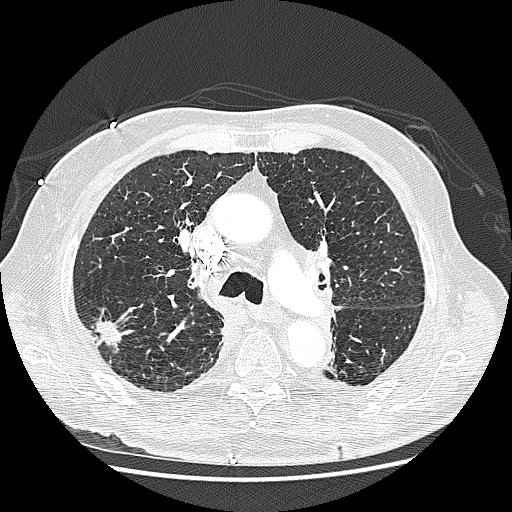
This is axial slice 171 of 242 (slice 1 is the lowest) of a chest CT; the image is 360 mm wide and the slice is 1.25 mm thick. Pulmonary nodule, outlined by three of the four readers. Box on this slice left=94, top=318, right=123, bottom=349, the union of the readers' outlines on this slice; median longest diameter on this slice 22.1 mm (readers' outlines 18.0–23.4 mm). Ratings, median across the readers with their spread, for the whole nodule: texture 5/5 (solid), all three readers agreeing; margin 4/5 at the median of three readers, spread 3/5 to 5/5 (circumscribed); median sphericity 4/5 (readers ranged 3/5 (ovoid) to 4/5); calcification absent, all three readers agreeing; internal structure soft tissue from all three readers; median subtlety 5/5 (readers ranged 4–5); malignancy likelihood 5/5 at the median of three readers, spread 4–5. Scale key (1–5): texture non-solid→solid, margin indistinct→circumscribed, sphericity linear→round, subtlety extremely subtle→obvious, malignancy likelihood highly unlikely→highly suspicious of cancer. Box edges are in pixels from the top-left corner of the image.
Acquired at 120 kVp and reconstructed with the LUNG kernel.